Axial chest CT slice 48 of 115 (counted from the lowest slice); tube voltage 120 kVp, convolution kernel STANDARD; slices 2.50 mm thick, image width 420 mm.
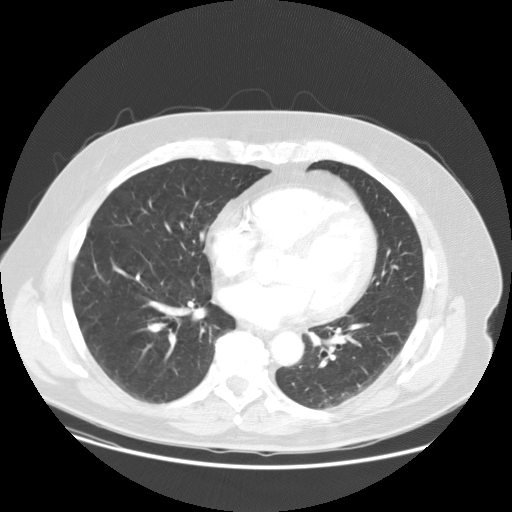
No nodule 3 mm or larger was outlined here by any reader.